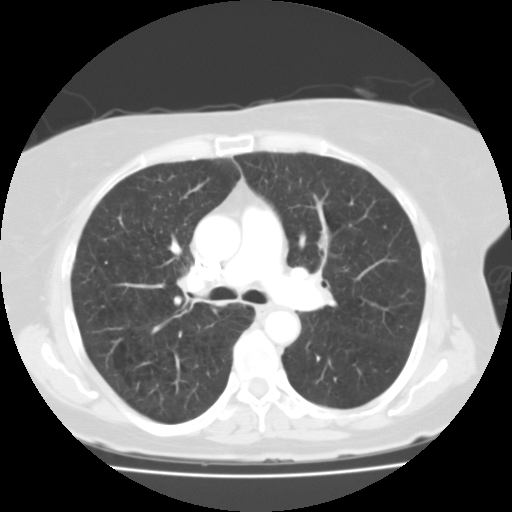
Axial chest CT slice 75 of 118 (counted from the lowest slice); tube voltage 135 kVp, convolution kernel FC01; slices 3.00 mm thick, image width 340 mm.
The readers outlined no nodule of 3 mm or more on this slice.